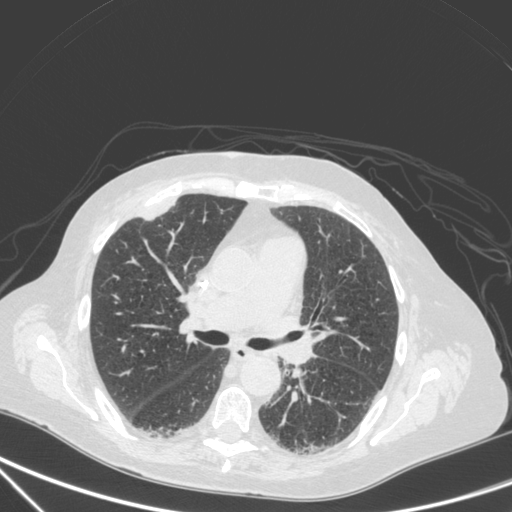
Axial slice 195 of 350 of a chest CT (slice 1 is the lowest), reconstructed with the C kernel at 120 kVp; 1.50 mm slice thickness and 371 mm image width.
Pulmonary nodule at left=143, top=201, right=176, bottom=220 (box = that reader's outline on this slice), outlined by one of the four readers; longest diameter on this slice 26.9 mm. Ratings by that reader, for the whole nodule: texture 5/5 (solid); margin 4/5; sphericity 2/5; calcification absent; internal structure soft tissue; subtlety 5/5; malignancy likelihood 4/5. Scale key (1–5): texture non-solid→solid, margin indistinct→circumscribed, sphericity linear→round, subtlety extremely subtle→obvious, malignancy likelihood highly unlikely→highly suspicious of cancer. Box edges are in pixels from the top-left corner of the image.